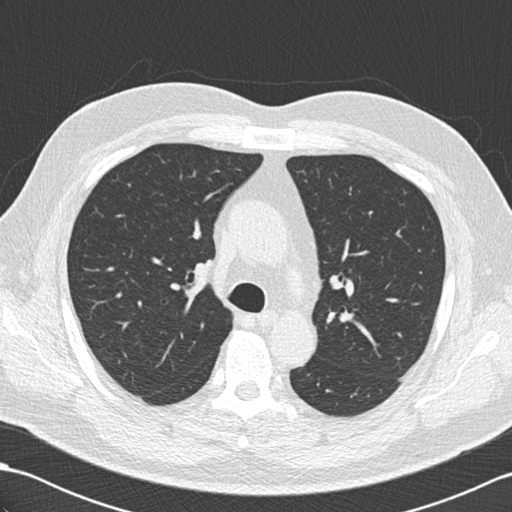
Slice 142/203 of a chest CT, counting up from the lowest; image width 350 mm, slice thickness 2.00 mm. Pulmonary nodule at left=348, top=269, right=352, bottom=273 (box = that reader's outline on this slice), outlined by one of the four readers; longest diameter on this slice 3.9 mm. That reader's ratings, for the whole nodule: texture 4/5; margin 5/5 (circumscribed); sphericity 4/5; calcification non-central calcification; internal structure soft tissue; subtlety 4/5; malignancy likelihood 2/5. Scale key (1–5): texture non-solid→solid, margin indistinct→circumscribed, sphericity linear→round, subtlety extremely subtle→obvious, malignancy likelihood highly unlikely→highly suspicious of cancer. Box edges are in pixels from the top-left corner of the image.
Tube voltage 120 kVp; convolution kernel B30f.